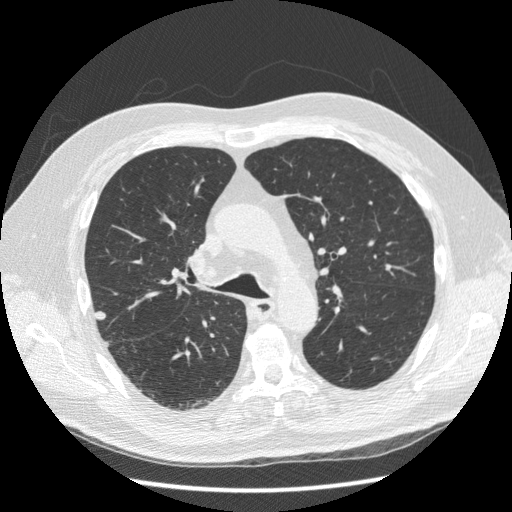
Axial slice 130 of 216 of a chest CT (slice 1 is the lowest), reconstructed with the STANDARD kernel at 120 kVp; 1.25 mm slice thickness and 360 mm image width.
Pulmonary nodule at left=95, top=311, right=106, bottom=320 (box = the union of the readers' outlines on this slice), outlined by three of the four readers; longest diameter on this slice 8.2 mm on average over the three outlines (7.6–8.8 mm). The readers' prevailing ratings and who disagreed, for the whole nodule: texture 5/5 (solid) from all three readers; most readers (two of three) put margin at 5/5 (circumscribed), others 4/5 (one); sphericity 4/5 by two of three readers; the rest gave 5/5 (round) (one); calcification absent, all three readers agreeing; internal structure soft tissue by two of three readers, adipose tissue (one); subtlety 5/5 by two of three readers; the rest gave 4/5 (one); malignancy likelihood 2/5 by two of three readers; the rest gave 4/5 (one). Scale key (1–5): texture non-solid→solid, margin indistinct→circumscribed, sphericity linear→round, subtlety extremely subtle→obvious, malignancy likelihood highly unlikely→highly suspicious of cancer. Box edges are in pixels from the top-left corner of the image.